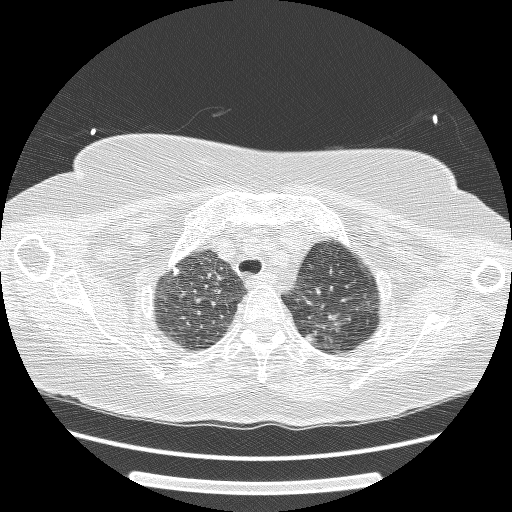
Axial chest CT slice 130 of 162 (counted from the lowest slice); tube voltage 120 kVp, convolution kernel BONE; slices 1.25 mm thick, image width 360 mm.
Pulmonary nodule outlined by all four readers; box left=173, top=267, right=179, bottom=275 (the union of the readers' outlines on this slice); longest diameter on this slice 4.7–6.3 mm across the four outlines. The readers' ratings, as ranges where they differ, for the whole nodule: texture 5/5 (solid), all four readers agreeing; margin 5/5 (circumscribed), all four readers agreeing; sphericity from 3/5 (ovoid) to 4/5 across the four readers; calcification solid calcification, all four readers agreeing; internal structure soft tissue from all four readers; subtlety 4–5/5 (the readers disagree); malignancy likelihood 1/5 from all four readers. Scale key (1–5): texture non-solid→solid, margin indistinct→circumscribed, sphericity linear→round, subtlety extremely subtle→obvious, malignancy likelihood highly unlikely→highly suspicious of cancer. Box edges are in pixels from the top-left corner of the image.